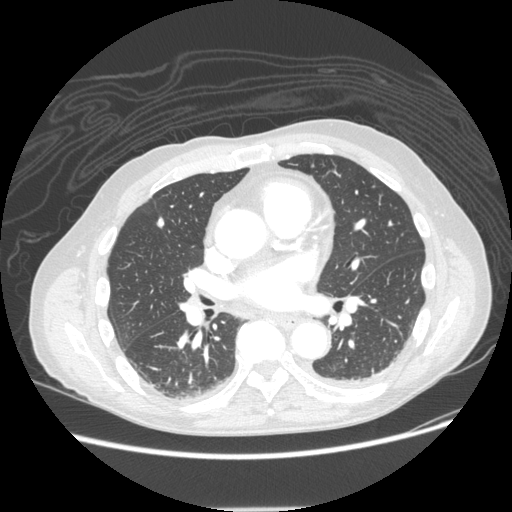
This is axial slice 109 of 232 (slice 1 is the lowest) of a chest CT; the image is 380 mm wide and the slice is 1.25 mm thick. Pulmonary nodule at left=156, top=216, right=165, bottom=229 (box = the union of the readers' outlines on this slice), outlined by all four readers; longest diameter on this slice 9.3 mm on average over the four outlines (8.5–9.9 mm). The readers' prevailing ratings and who disagreed, for the whole nodule: texture 5/5 (solid) from all four readers; most readers (three of four) put margin at 5/5 (circumscribed), others 4/5 (one); sphericity split among the readers: 4/5 (two), 5/5 (round) (two); calcification split among the readers: solid calcification (two), central calcification (two); internal structure soft tissue, all four readers agreeing; most readers (three of four) put subtlety at 5/5, others 4/5 (one); malignancy likelihood 1/5, all four readers agreeing. Scale key (1–5): texture non-solid→solid, margin indistinct→circumscribed, sphericity linear→round, subtlety extremely subtle→obvious, malignancy likelihood highly unlikely→highly suspicious of cancer. Box edges are in pixels from the top-left corner of the image.
Scan settings: 120 kVp, STANDARD reconstruction kernel.